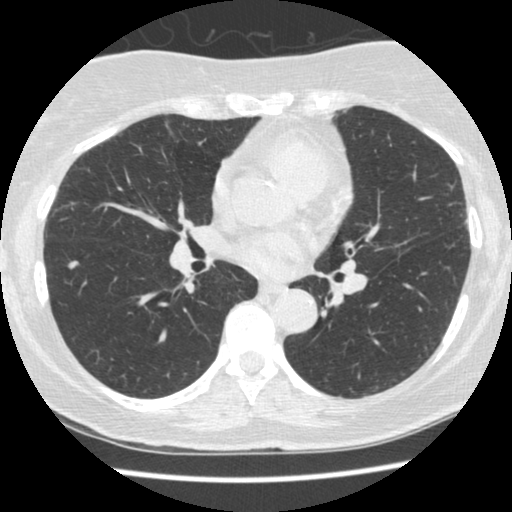
This is axial slice 248 of 481 (slice 1 is the lowest) of a chest CT; the image is 310 mm wide and the slice is 1.25 mm thick. Pulmonary nodule at left=68, top=260, right=79, bottom=269 (box = the union of the readers' outlines on this slice), outlined by three of the four readers; median longest diameter on this slice 7.3 mm (readers' outlines 6.2–7.8 mm). Median ratings and the readers' spread, for the whole nodule: texture 5/5 (solid), all three readers agreeing; margin 4/5 at the median of three readers, spread 4/5 to 5/5 (circumscribed); sphericity 3/5 (ovoid) at the median of three readers, spread 3/5 (ovoid) to 4/5; calcification absent, all three readers agreeing; internal structure soft tissue from all three readers; subtlety 4/5 from all three readers; malignancy likelihood 3/5, all three readers agreeing. Scale key (1–5): texture non-solid→solid, margin indistinct→circumscribed, sphericity linear→round, subtlety extremely subtle→obvious, malignancy likelihood highly unlikely→highly suspicious of cancer. Box edges are in pixels from the top-left corner of the image.
Acquired at 120 kVp and reconstructed with the STANDARD kernel.